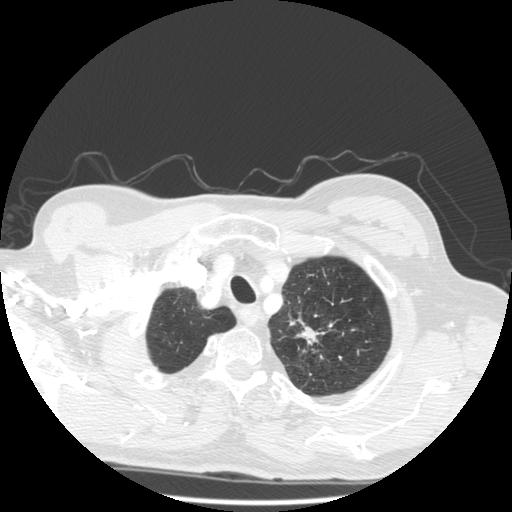
Chest CT, axial plane, 140 kVp, kernel STANDARD. Slice 451/501 from the bottom of the scan; thickness 1.25 mm; image width 360 mm.
Pulmonary nodule, outlined by three of the four readers. Box on this slice left=289, top=316, right=327, bottom=345, the union of the readers' outlines on this slice; longest diameter on this slice 14.7–28.2 mm across the three outlines. Ratings across the readers, for the whole nodule: texture from 4/5 to 5/5 (solid) across the three readers; margin from 1/5 (indistinct) to 5/5 (circumscribed) across the three readers; sphericity from 2/5 to 5/5 (round) across the three readers; calcification absent, all three readers agreeing; internal structure soft tissue, all three readers agreeing; subtlety 5/5, all three readers agreeing; malignancy likelihood from 4/5 to 5/5 across the three readers. Scale key (1–5): texture non-solid→solid, margin indistinct→circumscribed, sphericity linear→round, subtlety extremely subtle→obvious, malignancy likelihood highly unlikely→highly suspicious of cancer. Box edges are in pixels from the top-left corner of the image.